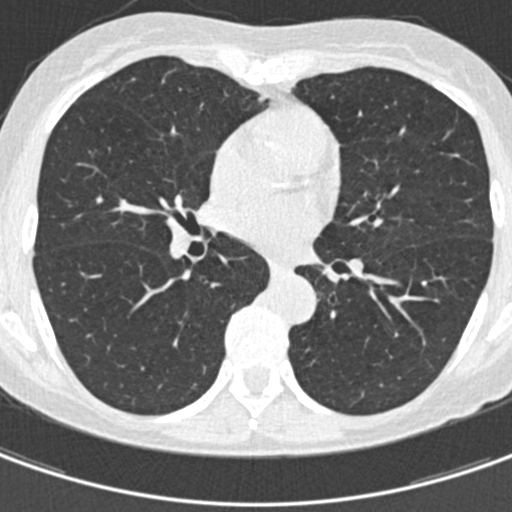
This is axial slice 226 of 429 (slice 1 is the lowest) of a chest CT; the image is 275 mm wide and the slice is 0.75 mm thick. Pulmonary nodule at left=422, top=282, right=426, bottom=285 (box = that reader's outline on this slice), outlined by one of the four readers; longest diameter on this slice 2.4 mm. Ratings by that reader, for the whole nodule: texture 5/5 (solid); margin 5/5 (circumscribed); sphericity 4/5; calcification solid calcification; internal structure soft tissue; subtlety 2/5; malignancy likelihood 1/5. Scale key (1–5): texture non-solid→solid, margin indistinct→circumscribed, sphericity linear→round, subtlety extremely subtle→obvious, malignancy likelihood highly unlikely→highly suspicious of cancer. Box edges are in pixels from the top-left corner of the image.
Tube voltage 120 kVp; convolution kernel B30f.